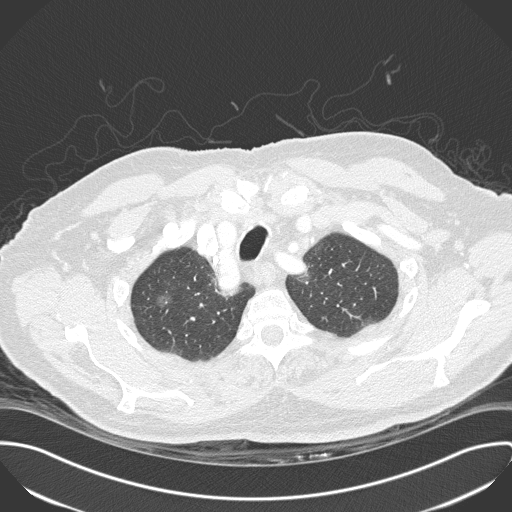
Axial chest CT slice 274 of 330 (counted from the lowest slice); tube voltage 120 kVp, convolution kernel B45f; slices 1.00 mm thick, image width 390 mm.
Pulmonary nodule, outlined by all four readers. Box on this slice left=154, top=290, right=174, bottom=309, the union of the readers' outlines on this slice; longest diameter on this slice 14.4 mm on average over the four outlines (12.9–15.7 mm). The readers' prevailing ratings and who disagreed, for the whole nodule: texture 1/5 (non-solid) by three of four readers; the rest gave 2/5 (one); margin 2/5 by two of four readers; the rest gave 1/5 (indistinct) (one), 4/5 (one); sphericity 4/5 by two of four readers; the rest gave 3/5 (ovoid) (one), 5/5 (round) (one); calcification absent, all four readers agreeing; internal structure soft tissue, all four readers agreeing; subtlety 3/5 by two of four readers; the rest gave 1/5 (one), 4/5 (one); malignancy likelihood 4/5 by two of four readers; the rest gave 2/5 (one), 3/5 (one). Scale key (1–5): texture non-solid→solid, margin indistinct→circumscribed, sphericity linear→round, subtlety extremely subtle→obvious, malignancy likelihood highly unlikely→highly suspicious of cancer. Box edges are in pixels from the top-left corner of the image.